Axial chest CT slice 97 of 150 (counted from the lowest slice); tube voltage 120 kVp, convolution kernel LUNG; slices 2.50 mm thick, image width 400 mm.
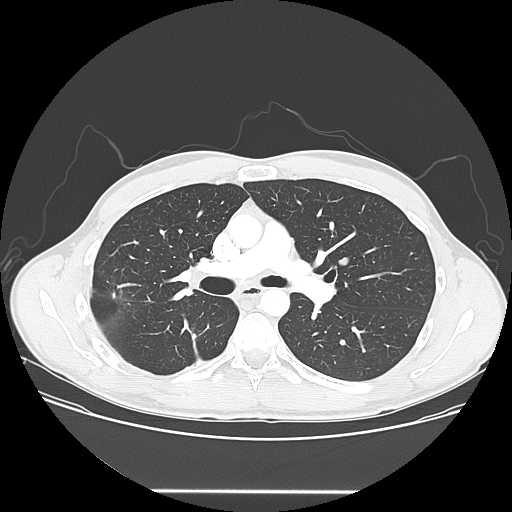
Pulmonary nodule at left=338, top=257, right=349, bottom=266 (box = the union of the readers' outlines on this slice), outlined by two of the four readers; median longest diameter on this slice 9.5 mm (readers' outlines 8.9–10.0 mm). Median ratings and the readers' spread, for the whole nodule: texture 5/5 (solid) from both readers; margin 4.5/5 at the median of two readers, spread 4/5 to 5/5 (circumscribed); median sphericity 3/5 (ovoid) (readers ranged 1/5 (linear) to 5/5 (round)); calcification absent, both readers agreeing; internal structure soft tissue, both readers agreeing; median subtlety 3.5/5 (readers ranged 3–4); malignancy likelihood 2/5, both readers agreeing. Scale key (1–5): texture non-solid→solid, margin indistinct→circumscribed, sphericity linear→round, subtlety extremely subtle→obvious, malignancy likelihood highly unlikely→highly suspicious of cancer. Box edges are in pixels from the top-left corner of the image.